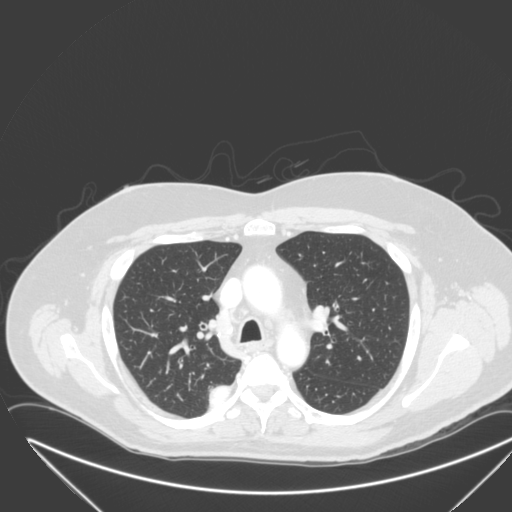
Axial chest CT slice 218 of 315 (counted from the lowest slice); 2.00 mm thick, image width 425 mm. Pulmonary nodule at left=210, top=386, right=229, bottom=408 (box = that reader's outline on this slice), outlined by one of the four readers; longest diameter on this slice 23.5 mm. Ratings by that reader, for the whole nodule: texture 5/5 (solid); margin 4/5; sphericity 2/5; calcification absent; internal structure soft tissue; subtlety 5/5; malignancy likelihood 4/5. Scale key (1–5): texture non-solid→solid, margin indistinct→circumscribed, sphericity linear→round, subtlety extremely subtle→obvious, malignancy likelihood highly unlikely→highly suspicious of cancer. Box edges are in pixels from the top-left corner of the image.
Scan settings: 120 kVp, B reconstruction kernel.